Axial chest CT slice 447 of 477 (counted from the lowest slice); tube voltage 120 kVp, convolution kernel STANDARD; slices 1.25 mm thick, image width 320 mm.
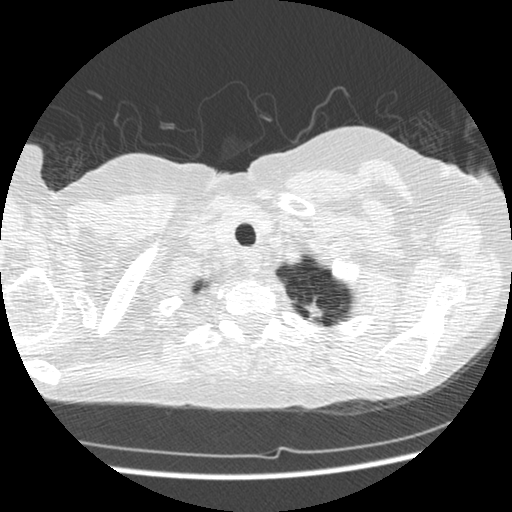
Pulmonary nodule at left=301, top=294, right=323, bottom=325 (box = that reader's outline on this slice), outlined by one of the four readers; longest diameter on this slice 19.9 mm. That reader's ratings, for the whole nodule: texture 5/5 (solid); margin 5/5 (circumscribed); sphericity 5/5 (round); calcification solid calcification; internal structure soft tissue; subtlety 5/5; malignancy likelihood 1/5. Scale key (1–5): texture non-solid→solid, margin indistinct→circumscribed, sphericity linear→round, subtlety extremely subtle→obvious, malignancy likelihood highly unlikely→highly suspicious of cancer. Box edges are in pixels from the top-left corner of the image.